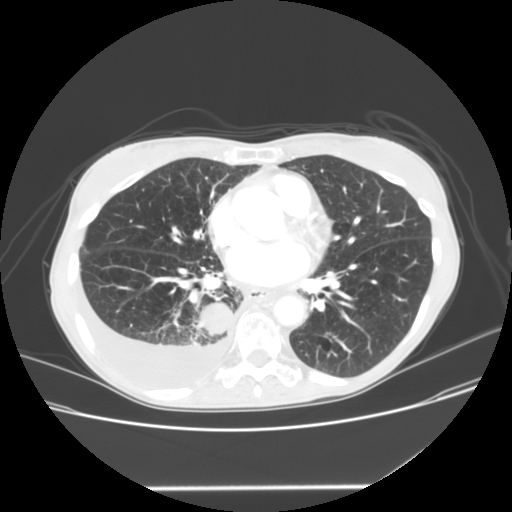
Chest CT, axial plane, 120 kVp, kernel STANDARD. Slice 61/133 from the bottom of the scan; thickness 2.50 mm; image width 360 mm.
Pulmonary nodule outlined by two of the four readers; box left=199, top=302, right=233, bottom=335 (the union of the readers' outlines on this slice); median longest diameter on this slice 23.6 mm (readers' outlines 23.6 mm). Median ratings and the readers' spread, for the whole nodule: median texture 4.5/5 (readers ranged 4/5 to 5/5 (solid)); margin 5/5 (circumscribed) from both readers; sphericity 4.5/5 at the median of two readers, spread 4/5 to 5/5 (round); calcification absent, both readers agreeing; internal structure soft tissue from both readers; subtlety 5/5 from both readers; median malignancy likelihood 2.5/5 (readers ranged 2–3). Scale key (1–5): texture non-solid→solid, margin indistinct→circumscribed, sphericity linear→round, subtlety extremely subtle→obvious, malignancy likelihood highly unlikely→highly suspicious of cancer. Box edges are in pixels from the top-left corner of the image.